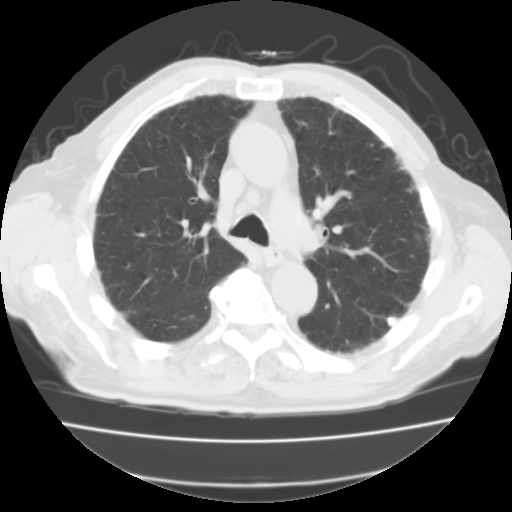
One axial slice (68 of 111, counting up from the lowest) of a chest CT acquired at 135 kVp with the FC01 kernel; the image is 366 mm wide and the slice is 3.00 mm thick.
Two pulmonary nodules are outlined on this slice; from the image's left to its right: (1) Pulmonary nodule outlined by all four readers; box left=387, top=316, right=398, bottom=326 (the union of the readers' outlines on this slice); median longest diameter on this slice 7.9 mm (readers' outlines 7.4–8.6 mm). Ratings, median across the readers with their spread, for the whole nodule: texture 5/5 (solid), all four readers agreeing; margin 5/5 (circumscribed) from all four readers; sphericity 5/5 (round) from all four readers; calcification solid calcification, all four readers agreeing; internal structure soft tissue from all four readers; subtlety 5/5, all four readers agreeing; malignancy likelihood 1/5, all four readers agreeing. (2) Pulmonary nodule outlined by all four readers, one of them on this slice; box left=415, top=234, right=420, bottom=239 (the one reader's outline on this slice); longest diameter on this slice 4.0 mm. Ratings, median across the readers with their spread, for the whole nodule: texture 5/5 (solid), all four readers agreeing; margin 5/5 (circumscribed), all four readers agreeing; sphericity 3/5 (ovoid) at the median of four readers, spread 3/5 (ovoid) to 5/5 (round); calcification absent from all four readers; internal structure soft tissue from all four readers; subtlety 5/5, all four readers agreeing; malignancy likelihood 3.5/5 at the median of four readers, spread 2–5. Scale key (1–5): texture non-solid→solid, margin indistinct→circumscribed, sphericity linear→round, subtlety extremely subtle→obvious, malignancy likelihood highly unlikely→highly suspicious of cancer. Box edges are in pixels from the top-left corner of the image.